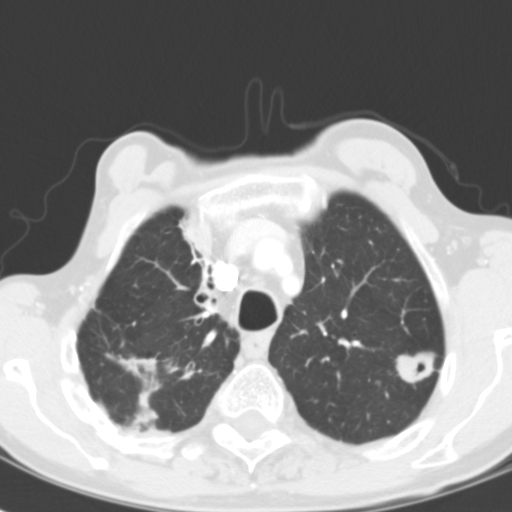
This is axial slice 90 of 116 (slice 1 is the lowest) of a chest CT; the image is 280 mm wide and the slice is 3.00 mm thick. Pulmonary nodule, outlined by all four readers. Box on this slice left=394, top=348, right=437, bottom=384, the union of the readers' outlines on this slice; longest diameter on this slice 24.1 mm on average over the four outlines (22.6–25.2 mm). The readers' prevailing ratings and who disagreed, for the whole nodule: most readers (three of four) put texture at 5/5 (solid), others 3/5 (part-solid) (one); margin 4/5 by two of four readers; the rest gave 3/5 (one), 5/5 (circumscribed) (one); sphericity 4/5 by three of four readers; the rest gave 3/5 (ovoid) (one); calcification absent from all four readers; internal structure soft tissue by three of four readers, air (one); subtlety 5/5 from all four readers; malignancy likelihood 5/5 by two of four readers; the rest gave 2/5 (one), 3/5 (one). Scale key (1–5): texture non-solid→solid, margin indistinct→circumscribed, sphericity linear→round, subtlety extremely subtle→obvious, malignancy likelihood highly unlikely→highly suspicious of cancer. Box edges are in pixels from the top-left corner of the image.
Scan settings: 120 kVp, B31f reconstruction kernel.